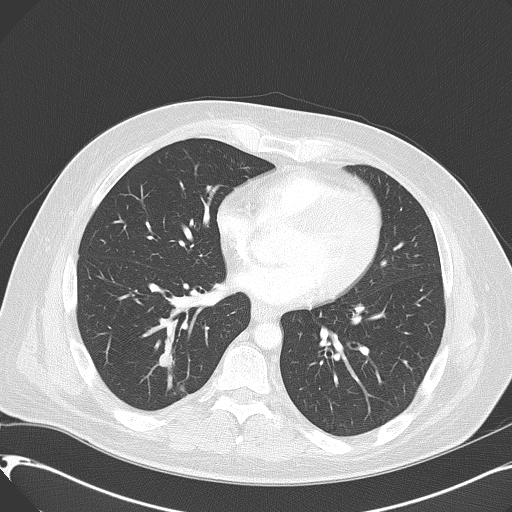
Axial slice 241 of 416 of a chest CT (slice 1 is the lowest), reconstructed with the B70f kernel at 120 kVp; 2.00 mm slice thickness and 370 mm image width.
Pulmonary nodule at left=159, top=353, right=172, bottom=367 (box = the union of the readers' outlines on this slice), outlined by two of the four readers; median longest diameter on this slice 10.5 mm (readers' outlines 10.4–10.5 mm). Median ratings and the readers' spread, for the whole nodule: texture 5/5 (solid), both readers agreeing; median margin 4.5/5 (readers ranged 4/5 to 5/5 (circumscribed)); sphericity 4/5, both readers agreeing; calcification absent from both readers; internal structure soft tissue from both readers; subtlety 4.5/5 at the median of two readers, spread 4–5; malignancy likelihood 4.5/5 at the median of two readers, spread 4–5. Scale key (1–5): texture non-solid→solid, margin indistinct→circumscribed, sphericity linear→round, subtlety extremely subtle→obvious, malignancy likelihood highly unlikely→highly suspicious of cancer. Box edges are in pixels from the top-left corner of the image.